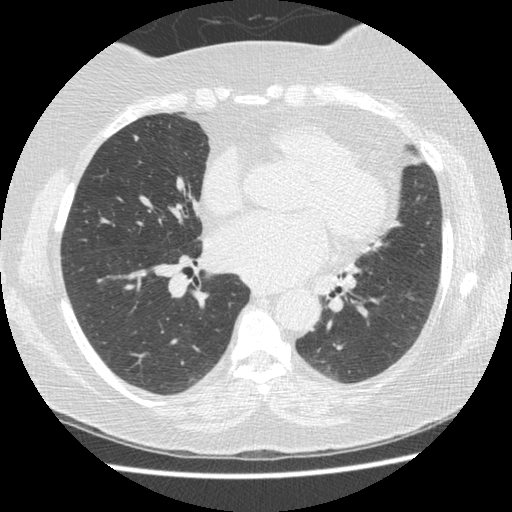
Chest CT, axial plane, 120 kVp, kernel STANDARD. Slice 242/474 from the bottom of the scan; thickness 1.25 mm; image width 330 mm.
Pulmonary nodule outlined by two of the four readers; box left=133, top=135, right=139, bottom=141 (the union of the readers' outlines on this slice); longest diameter on this slice 4.6–5.0 mm across the two outlines. The readers' ratings, as ranges where they differ, for the whole nodule: texture from 2/5 to 5/5 (solid) across the two readers; margin 4/5 from both readers; sphericity 3/5 (ovoid), both readers agreeing; calcification absent, both readers agreeing; internal structure soft tissue from both readers; subtlety 3–4/5 (the readers disagree); malignancy likelihood 3–5/5 (the readers disagree). Scale key (1–5): texture non-solid→solid, margin indistinct→circumscribed, sphericity linear→round, subtlety extremely subtle→obvious, malignancy likelihood highly unlikely→highly suspicious of cancer. Box edges are in pixels from the top-left corner of the image.